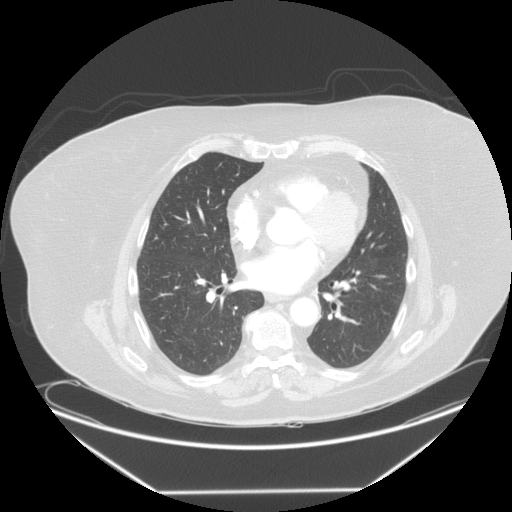
This is axial slice 70 of 139 (slice 1 is the lowest) of a chest CT; the image is 460 mm wide and the slice is 2.50 mm thick. No nodule 3 mm or larger was outlined here by any reader.
Scan settings: 120 kVp, STANDARD reconstruction kernel.